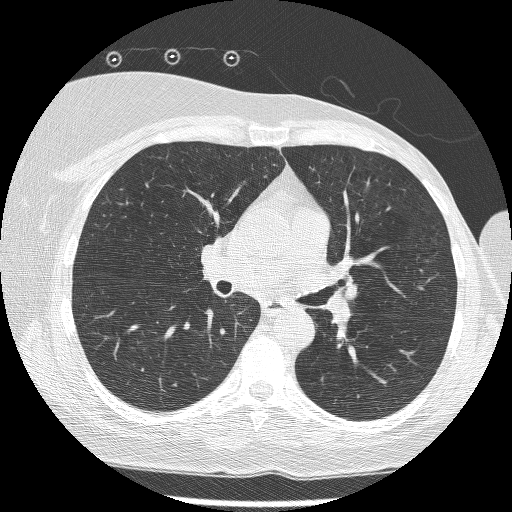
Chest CT, axial plane, 120 kVp, kernel BONE. Slice 111/209 from the bottom of the scan; thickness 1.25 mm; image width 316 mm.
None of the four readers outlined a nodule of 3 mm or more on this slice.